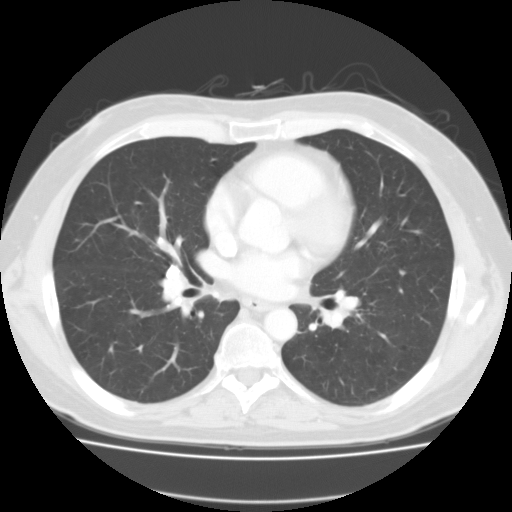
Axial chest CT slice 73 of 127 (counted from the lowest slice); tube voltage 135 kVp, convolution kernel FC01; slices 3.00 mm thick, image width 384 mm.
Pulmonary nodule, outlined by one of the four readers. Box on this slice left=399, top=269, right=407, bottom=277, that reader's outline on this slice; longest diameter on this slice 7.5 mm. That reader's ratings, for the whole nodule: texture 2/5; margin 2/5; sphericity 3/5 (ovoid); calcification absent; internal structure soft tissue; subtlety 1/5; malignancy likelihood 3/5. Scale key (1–5): texture non-solid→solid, margin indistinct→circumscribed, sphericity linear→round, subtlety extremely subtle→obvious, malignancy likelihood highly unlikely→highly suspicious of cancer. Box edges are in pixels from the top-left corner of the image.